One axial slice (62 of 129, counting up from the lowest) of a chest CT acquired at 120 kVp with the STANDARD kernel; the image is 400 mm wide and the slice is 2.50 mm thick.
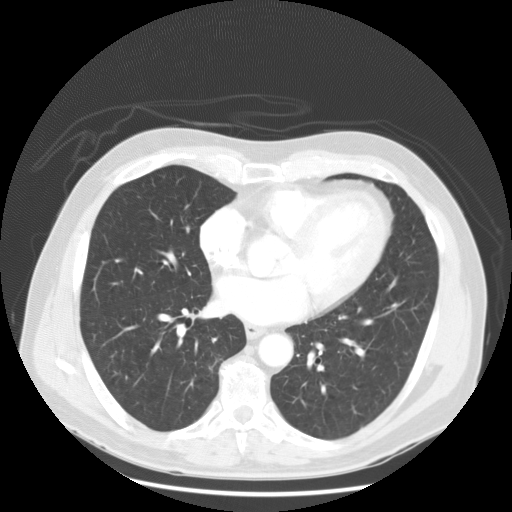
No nodule 3 mm or larger was outlined here by any reader.